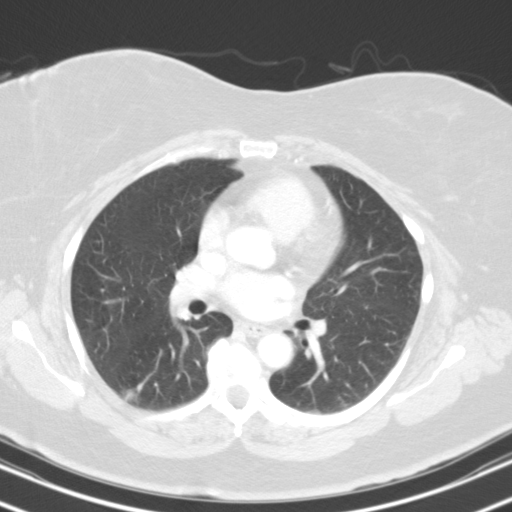
One axial slice (79 of 124, counting up from the lowest) of a chest CT acquired at 130 kVp with the B31s kernel; the image is 336 mm wide and the slice is 3.00 mm thick.
Pulmonary nodule at left=124, top=389, right=137, bottom=402 (box = the union of the readers' outlines on this slice), outlined by all four readers; the four outlines give a longest diameter on this slice between 6.2 and 10.0 mm. The readers' ratings, as ranges where they differ, for the whole nodule: texture from 4/5 to 5/5 (solid) across the four readers; margin from 3/5 to 5/5 (circumscribed) across the four readers; sphericity from 4/5 to 5/5 (round) across the four readers; calcification split among the readers: solid calcification (two), absent (two); internal structure soft tissue, all four readers agreeing; subtlety 4–5/5 (the readers disagree); malignancy likelihood from 1/5 to 3/5 across the four readers. Scale key (1–5): texture non-solid→solid, margin indistinct→circumscribed, sphericity linear→round, subtlety extremely subtle→obvious, malignancy likelihood highly unlikely→highly suspicious of cancer. Box edges are in pixels from the top-left corner of the image.